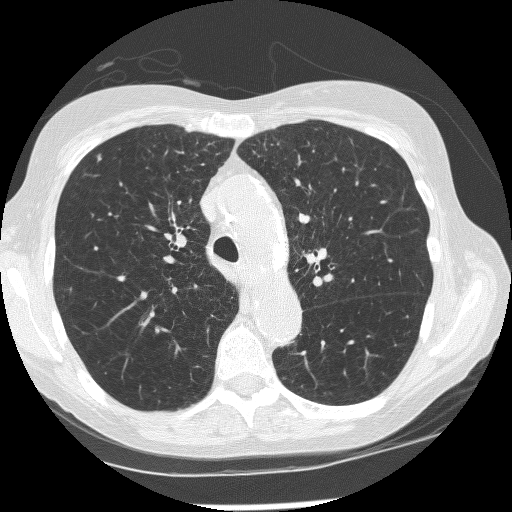
Axial chest CT slice 187 of 267 (counted from the lowest slice); 1.25 mm thick, image width 305 mm. Pulmonary nodule, outlined by three of the four readers. Box on this slice left=96, top=152, right=102, bottom=162, the union of the readers' outlines on this slice; longest diameter on this slice 5.1 mm on average over the three outlines (4.5–6.2 mm). Ratings, by the readers' most common answer with dissent counted, for the whole nodule: texture 5/5 (solid) by two of three readers; the rest gave 4/5 (one); margin split among the readers: 3/5 (one), 4/5 (one), 5/5 (circumscribed) (one); most readers (two of three) put sphericity at 3/5 (ovoid), others 4/5 (one); calcification absent, all three readers agreeing; internal structure soft tissue from all three readers; subtlety split among the readers: 2/5 (one), 4/5 (one), 5/5 (one); malignancy likelihood 3/5 by two of three readers; the rest gave 4/5 (one). Scale key (1–5): texture non-solid→solid, margin indistinct→circumscribed, sphericity linear→round, subtlety extremely subtle→obvious, malignancy likelihood highly unlikely→highly suspicious of cancer. Box edges are in pixels from the top-left corner of the image.
Tube voltage 120 kVp; convolution kernel BONE.